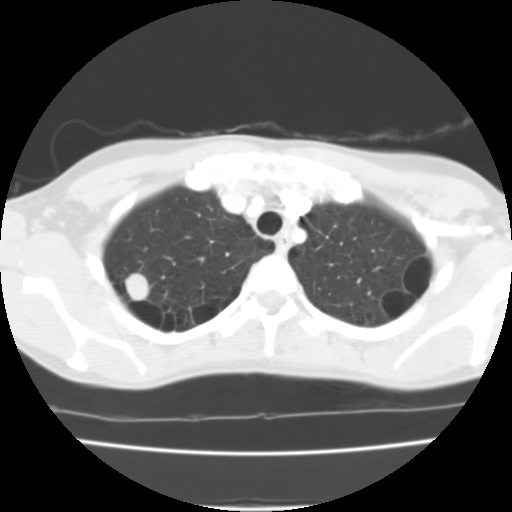
Axial chest CT slice 92 of 112 (counted from the lowest slice); tube voltage 135 kVp, convolution kernel FC01; slices 3.00 mm thick, image width 293 mm.
Pulmonary nodule outlined by all four readers; box left=125, top=273, right=150, bottom=302 (the union of the readers' outlines on this slice); median longest diameter on this slice 16.2 mm (readers' outlines 15.9–18.6 mm). Ratings, median across the readers with their spread, for the whole nodule: texture 5/5 (solid) from all four readers; margin 4.5/5 at the median of four readers, spread 4/5 to 5/5 (circumscribed); sphericity 4.5/5 at the median of four readers, spread 4/5 to 5/5 (round); calcification absent from all four readers; internal structure soft tissue, all four readers agreeing; subtlety 5/5 from all four readers; malignancy likelihood 3/5 at the median of four readers, spread 3–5. Scale key (1–5): texture non-solid→solid, margin indistinct→circumscribed, sphericity linear→round, subtlety extremely subtle→obvious, malignancy likelihood highly unlikely→highly suspicious of cancer. Box edges are in pixels from the top-left corner of the image.